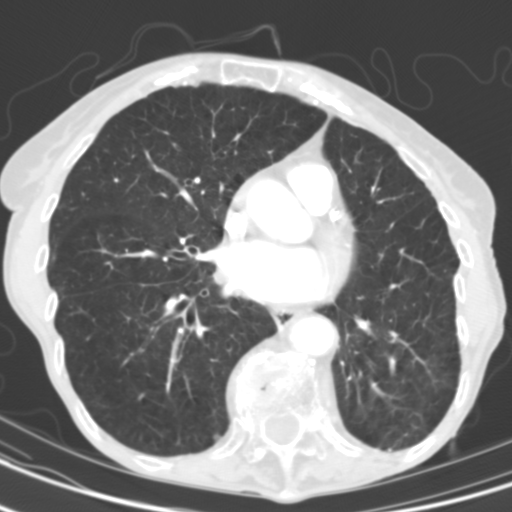
Axial slice 46 of 104 of a chest CT (slice 1 is the lowest), reconstructed with the B31s kernel at 130 kVp; 3.00 mm slice thickness and 272 mm image width.
Pulmonary nodule at left=140, top=284, right=144, bottom=287 (box = the union of the readers' outlines on this slice), outlined by two of the four readers; median longest diameter on this slice 2.7 mm (readers' outlines 2.7 mm). Median ratings and the readers' spread, for the whole nodule: median texture 3.5/5 (readers ranged 3/5 (part-solid) to 4/5); median margin 2.5/5 (readers ranged 2/5 to 3/5); sphericity 3.5/5 at the median of two readers, spread 2/5 to 5/5 (round); calcification absent, both readers agreeing; internal structure soft tissue from both readers; subtlety 3.5/5 at the median of two readers, spread 3–4; median malignancy likelihood 2/5 (readers ranged 1–3). Scale key (1–5): texture non-solid→solid, margin indistinct→circumscribed, sphericity linear→round, subtlety extremely subtle→obvious, malignancy likelihood highly unlikely→highly suspicious of cancer. Box edges are in pixels from the top-left corner of the image.